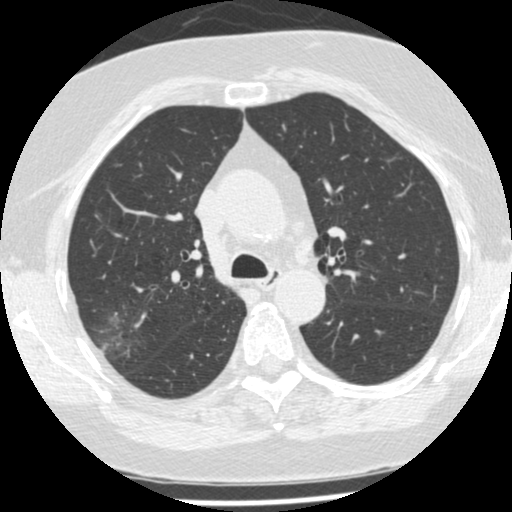
Axial slice 338 of 487 of a chest CT (slice 1 is the lowest), reconstructed with the STANDARD kernel at 120 kVp; 1.25 mm slice thickness and 300 mm image width.
Pulmonary nodule outlined by two of the four readers, one of them on this slice; box left=96, top=334, right=121, bottom=358 (the one reader's outline on this slice); longest diameter on this slice 15.8 mm. Ratings across the readers, for the whole nodule: texture 3/5 (part-solid), both readers agreeing; margin from 1/5 (indistinct) to 2/5 across the two readers; sphericity 4/5, both readers agreeing; calcification absent from both readers; internal structure soft tissue from both readers; subtlety 4/5, both readers agreeing; malignancy likelihood 3–4/5 (the readers disagree). Scale key (1–5): texture non-solid→solid, margin indistinct→circumscribed, sphericity linear→round, subtlety extremely subtle→obvious, malignancy likelihood highly unlikely→highly suspicious of cancer. Box edges are in pixels from the top-left corner of the image.